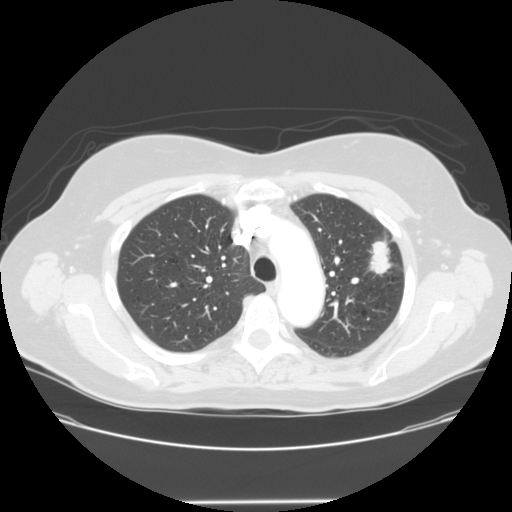
One axial slice (104 of 138, counting up from the lowest) of a chest CT acquired at 120 kVp with the STANDARD kernel; the image is 400 mm wide and the slice is 2.50 mm thick.
Pulmonary nodule, outlined by all four readers. Box on this slice left=368, top=239, right=393, bottom=277, the union of the readers' outlines on this slice; median longest diameter on this slice 28.3 mm (readers' outlines 27.3–29.9 mm). Median ratings and the readers' spread, for the whole nodule: median texture 5/5 (solid) (readers ranged 4/5 to 5/5 (solid)); median margin 3.5/5 (readers ranged 3/5 to 4/5); sphericity 3/5 (ovoid) at the median of four readers, spread 3/5 (ovoid) to 5/5 (round); calcification absent, all four readers agreeing; internal structure soft tissue, all four readers agreeing; subtlety 5/5 from all four readers; median malignancy likelihood 5/5 (readers ranged 4–5). Scale key (1–5): texture non-solid→solid, margin indistinct→circumscribed, sphericity linear→round, subtlety extremely subtle→obvious, malignancy likelihood highly unlikely→highly suspicious of cancer. Box edges are in pixels from the top-left corner of the image.